One axial slice (327 of 400, counting up from the lowest) of a chest CT acquired at 120 kVp with the C kernel; the image is 270 mm wide and the slice is 1.50 mm thick.
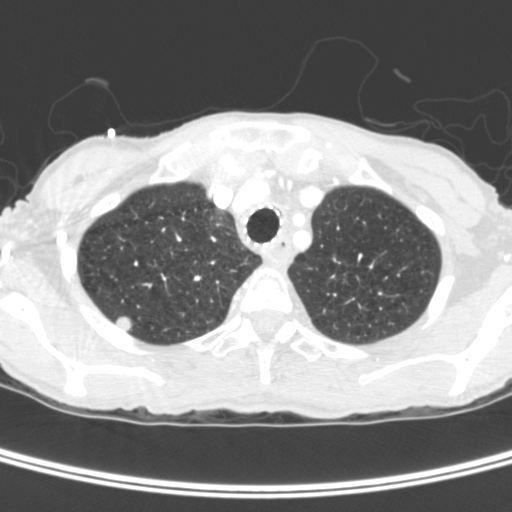
Pulmonary nodule, outlined by three of the four readers. Box on this slice left=115, top=315, right=133, bottom=332, the union of the readers' outlines on this slice; longest diameter on this slice 9.5 mm on average over the three outlines (8.3–10.9 mm). Ratings, by the readers' most common answer with dissent counted, for the whole nodule: most readers (two of three) put texture at 5/5 (solid), others 3/5 (part-solid) (one); margin 4/5 from all three readers; most readers (two of three) put sphericity at 5/5 (round), others 4/5 (one); calcification absent, all three readers agreeing; internal structure soft tissue by two of three readers, air (one); subtlety 5/5 from all three readers; most readers (two of three) put malignancy likelihood at 5/5, others 4/5 (one). Scale key (1–5): texture non-solid→solid, margin indistinct→circumscribed, sphericity linear→round, subtlety extremely subtle→obvious, malignancy likelihood highly unlikely→highly suspicious of cancer. Box edges are in pixels from the top-left corner of the image.